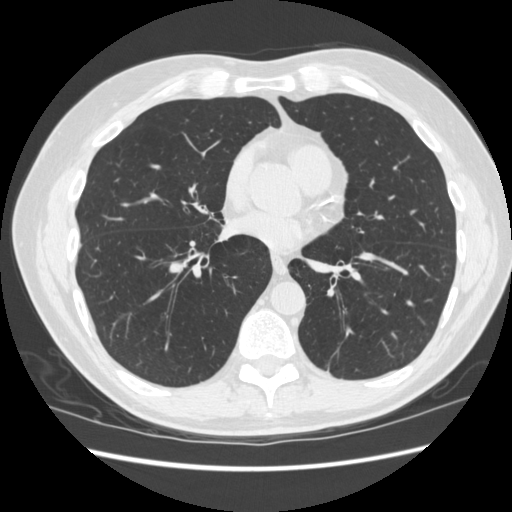
Axial chest CT slice 169 of 481 (counted from the lowest slice); tube voltage 120 kVp, convolution kernel STANDARD; slices 1.25 mm thick, image width 360 mm.
No nodule of 3 mm or larger was outlined by any of the four readers on this slice.